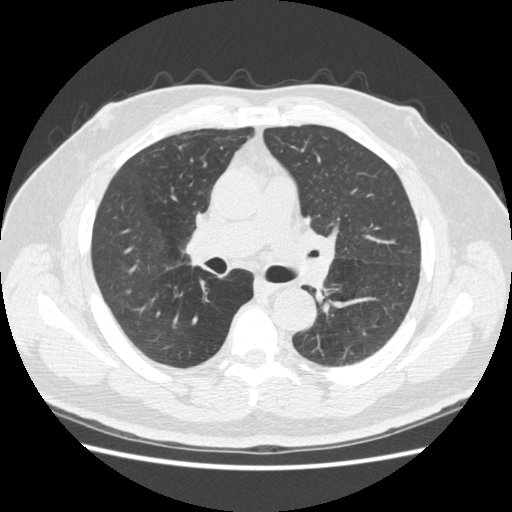
Axial slice 264 of 465 of a chest CT (slice 1 is the lowest), reconstructed with the STANDARD kernel at 120 kVp; 1.25 mm slice thickness and 360 mm image width.
Pulmonary nodule outlined by one of the four readers; box left=125, top=291, right=133, bottom=295 (that reader's outline on this slice); longest diameter on this slice 6.0 mm. That reader's ratings, for the whole nodule: texture 5/5 (solid); margin 5/5 (circumscribed); sphericity 4/5; calcification absent; internal structure soft tissue; subtlety 4/5; malignancy likelihood 2/5. Scale key (1–5): texture non-solid→solid, margin indistinct→circumscribed, sphericity linear→round, subtlety extremely subtle→obvious, malignancy likelihood highly unlikely→highly suspicious of cancer. Box edges are in pixels from the top-left corner of the image.